Axial chest CT slice 149 of 513 (counted from the lowest slice); tube voltage 120 kVp, convolution kernel STANDARD; slices 1.25 mm thick, image width 380 mm.
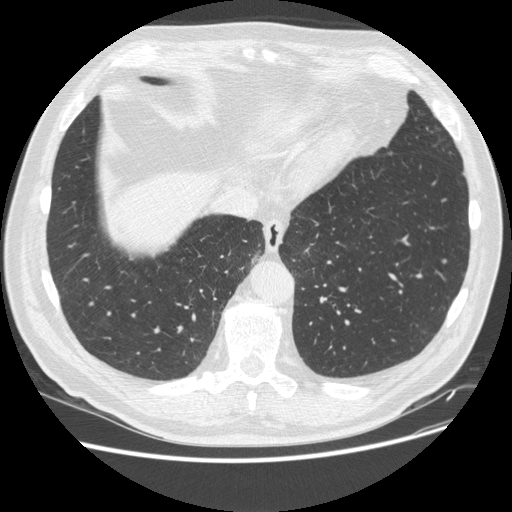
Pulmonary nodule at left=442, top=259, right=447, bottom=263 (box = that reader's outline on this slice), outlined by one of the four readers; longest diameter on this slice 4.0 mm. Ratings by that reader, for the whole nodule: texture 5/5 (solid); margin 5/5 (circumscribed); sphericity 5/5 (round); calcification absent; internal structure soft tissue; subtlety 3/5; malignancy likelihood 2/5. Scale key (1–5): texture non-solid→solid, margin indistinct→circumscribed, sphericity linear→round, subtlety extremely subtle→obvious, malignancy likelihood highly unlikely→highly suspicious of cancer. Box edges are in pixels from the top-left corner of the image.